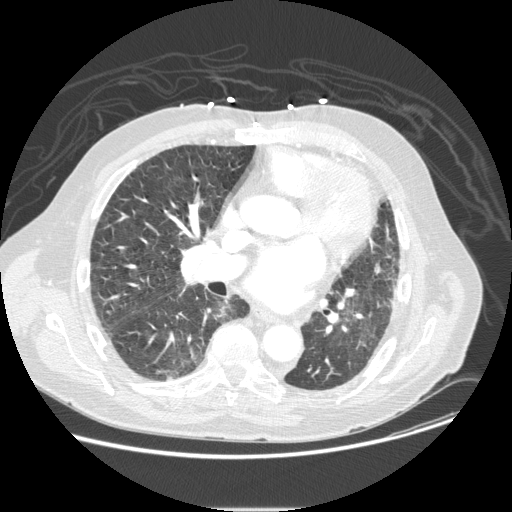
Slice 136/232 of a chest CT, counting up from the lowest; image width 400 mm, slice thickness 1.25 mm. Pulmonary nodule at left=213, top=302, right=236, bottom=324 (box = the one reader's outline on this slice), outlined by three of the four readers, one of them on this slice; longest diameter on this slice 18.9 mm. Ratings, by the readers' most common answer with dissent counted, for the whole nodule: most readers (two of three) put texture at 1/5 (non-solid), others 2/5 (one); margin 3/5 by two of three readers; the rest gave 2/5 (one); sphericity split among the readers: 2/5 (one), 3/5 (ovoid) (one), 4/5 (one); calcification absent from all three readers; internal structure soft tissue from all three readers; most readers (two of three) put subtlety at 4/5, others 3/5 (one); malignancy likelihood 4/5 by two of three readers; the rest gave 2/5 (one). Scale key (1–5): texture non-solid→solid, margin indistinct→circumscribed, sphericity linear→round, subtlety extremely subtle→obvious, malignancy likelihood highly unlikely→highly suspicious of cancer. Box edges are in pixels from the top-left corner of the image.
Tube voltage 120 kVp; convolution kernel STANDARD.